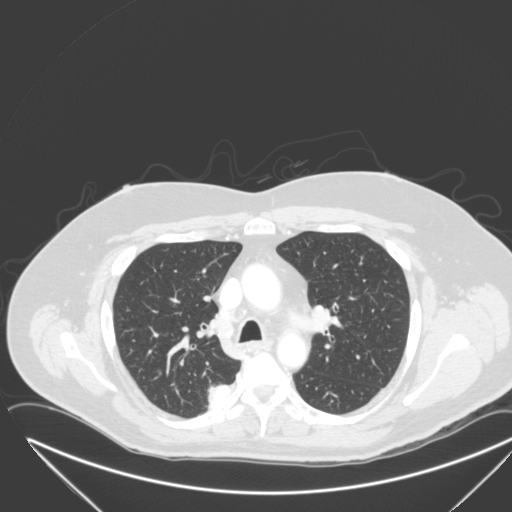
Axial slice 216 of 315 of a chest CT (slice 1 is the lowest), reconstructed with the B kernel at 120 kVp; 2.00 mm slice thickness and 425 mm image width.
Pulmonary nodule at left=209, top=386, right=229, bottom=408 (box = that reader's outline on this slice), outlined by one of the four readers; longest diameter on this slice 23.6 mm. That reader's ratings, for the whole nodule: texture 5/5 (solid); margin 4/5; sphericity 2/5; calcification absent; internal structure soft tissue; subtlety 5/5; malignancy likelihood 4/5. Scale key (1–5): texture non-solid→solid, margin indistinct→circumscribed, sphericity linear→round, subtlety extremely subtle→obvious, malignancy likelihood highly unlikely→highly suspicious of cancer. Box edges are in pixels from the top-left corner of the image.